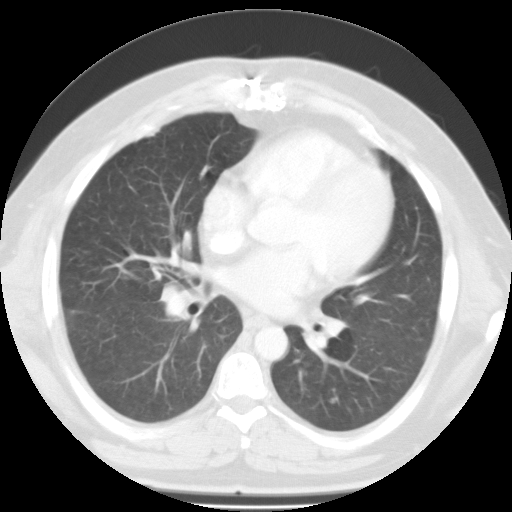
Chest CT, axial plane, 135 kVp, kernel FC01. Slice 55/99 from the bottom of the scan; thickness 3.00 mm; image width 357 mm.
Pulmonary nodule at left=330, top=398, right=335, bottom=403 (box = that reader's outline on this slice), outlined by one of the four readers; longest diameter on this slice 4.5 mm. Ratings by that reader, for the whole nodule: texture 3/5 (part-solid); margin 3/5; sphericity 3/5 (ovoid); calcification absent; internal structure soft tissue; subtlety 3/5; malignancy likelihood 3/5. Scale key (1–5): texture non-solid→solid, margin indistinct→circumscribed, sphericity linear→round, subtlety extremely subtle→obvious, malignancy likelihood highly unlikely→highly suspicious of cancer. Box edges are in pixels from the top-left corner of the image.